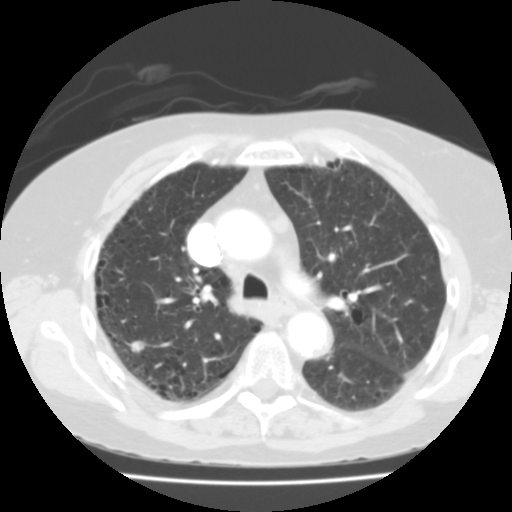
Axial slice 92 of 136 of a chest CT (slice 1 is the lowest), reconstructed with the FC03 kernel at 135 kVp; 2.00 mm slice thickness and 330 mm image width.
Pulmonary nodule outlined by all four readers; box left=131, top=340, right=145, bottom=353 (the union of the readers' outlines on this slice); longest diameter on this slice 9.6 mm on average over the four outlines (8.9–10.4 mm). The readers' prevailing ratings and who disagreed, for the whole nodule: texture split among the readers: 4/5 (two), 5/5 (solid) (two); margin 3/5 by two of four readers; the rest gave 4/5 (one), 5/5 (circumscribed) (one); sphericity 4/5 by two of four readers; the rest gave 3/5 (ovoid) (one), 5/5 (round) (one); calcification absent, all four readers agreeing; internal structure soft tissue, all four readers agreeing; subtlety 3/5 by two of four readers; the rest gave 4/5 (one), 5/5 (one); malignancy likelihood 3/5 by two of four readers; the rest gave 2/5 (one), 4/5 (one). Scale key (1–5): texture non-solid→solid, margin indistinct→circumscribed, sphericity linear→round, subtlety extremely subtle→obvious, malignancy likelihood highly unlikely→highly suspicious of cancer. Box edges are in pixels from the top-left corner of the image.